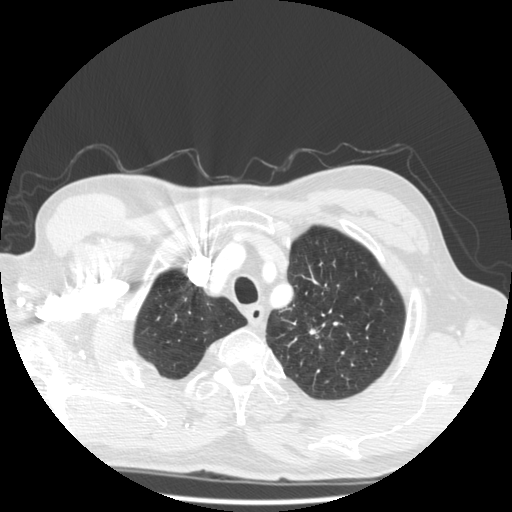
Axial slice 437 of 501 of a chest CT (slice 1 is the lowest), reconstructed with the STANDARD kernel at 140 kVp; 1.25 mm slice thickness and 360 mm image width.
Pulmonary nodule outlined by three of the four readers, one of them on this slice; box left=309, top=328, right=319, bottom=339 (the one reader's outline on this slice); longest diameter on this slice 9.2 mm. Ratings, by the readers' most common answer with dissent counted, for the whole nodule: most readers (two of three) put texture at 5/5 (solid), others 4/5 (one); margin split among the readers: 1/5 (indistinct) (one), 3/5 (one), 5/5 (circumscribed) (one); sphericity split among the readers: 2/5 (one), 3/5 (ovoid) (one), 5/5 (round) (one); calcification absent, all three readers agreeing; internal structure soft tissue from all three readers; subtlety 5/5, all three readers agreeing; most readers (two of three) put malignancy likelihood at 5/5, others 4/5 (one). Scale key (1–5): texture non-solid→solid, margin indistinct→circumscribed, sphericity linear→round, subtlety extremely subtle→obvious, malignancy likelihood highly unlikely→highly suspicious of cancer. Box edges are in pixels from the top-left corner of the image.